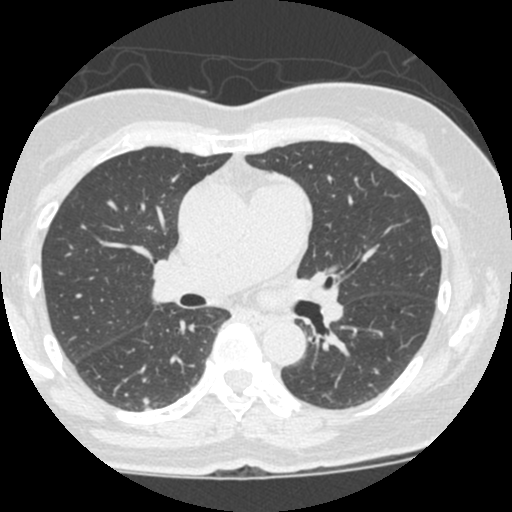
Slice 305/490 of a chest CT, counting up from the lowest; image width 280 mm, slice thickness 1.25 mm. Pulmonary nodule, outlined by all four readers. Box on this slice left=142, top=396, right=152, bottom=406, the union of the readers' outlines on this slice; the four outlines give a longest diameter on this slice between 4.4 and 5.4 mm. Ratings across the readers, for the whole nodule: texture 5/5 (solid), all four readers agreeing; margin from 3/5 to 5/5 (circumscribed) across the four readers; sphericity from 3/5 (ovoid) to 5/5 (round) across the four readers; calcification absent from all four readers; internal structure soft tissue from all four readers; subtlety 3–4/5 (the readers disagree); malignancy likelihood 2–3/5 (the readers disagree). Scale key (1–5): texture non-solid→solid, margin indistinct→circumscribed, sphericity linear→round, subtlety extremely subtle→obvious, malignancy likelihood highly unlikely→highly suspicious of cancer. Box edges are in pixels from the top-left corner of the image.
Acquired at 120 kVp and reconstructed with the STANDARD kernel.